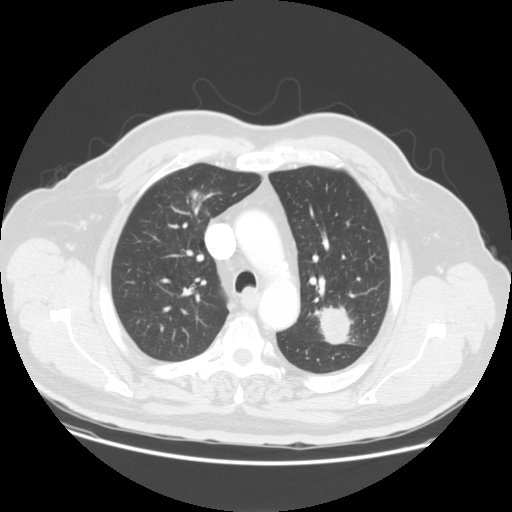
Axial chest CT slice 112 of 149 (counted from the lowest slice); tube voltage 120 kVp, convolution kernel STANDARD; slices 2.50 mm thick, image width 400 mm.
Two pulmonary nodules are outlined on this slice; from the image's left to its right: (1) Pulmonary nodule, outlined by all four readers. Box on this slice left=187, top=188, right=204, bottom=210, the union of the readers' outlines on this slice; median longest diameter on this slice 14.0 mm (readers' outlines 8.3–17.2 mm). Median ratings and the readers' spread, for the whole nodule: median texture 4.5/5 (readers ranged 1/5 (non-solid) to 5/5 (solid)); margin 4/5, all four readers agreeing; sphericity 3/5 (ovoid) at the median of four readers, spread 3/5 (ovoid) to 5/5 (round); calcification absent, all four readers agreeing; internal structure soft tissue, all four readers agreeing; subtlety 5/5, all four readers agreeing; malignancy likelihood 5/5 at the median of four readers, spread 4–5. (2) Pulmonary nodule, outlined by three of the four readers. Box on this slice left=315, top=306, right=353, bottom=344, the union of the readers' outlines on this slice; median longest diameter on this slice 32.7 mm (readers' outlines 31.4–33.7 mm). Median ratings and the readers' spread, for the whole nodule: texture 5/5 (solid), all three readers agreeing; median margin 4/5 (readers ranged 4/5 to 5/5 (circumscribed)); sphericity 4/5 at the median of three readers, spread 4/5 to 5/5 (round); calcification absent, all three readers agreeing; internal structure soft tissue from all three readers; subtlety 5/5 from all three readers; median malignancy likelihood 5/5 (readers ranged 4–5). Scale key (1–5): texture non-solid→solid, margin indistinct→circumscribed, sphericity linear→round, subtlety extremely subtle→obvious, malignancy likelihood highly unlikely→highly suspicious of cancer. Box edges are in pixels from the top-left corner of the image.